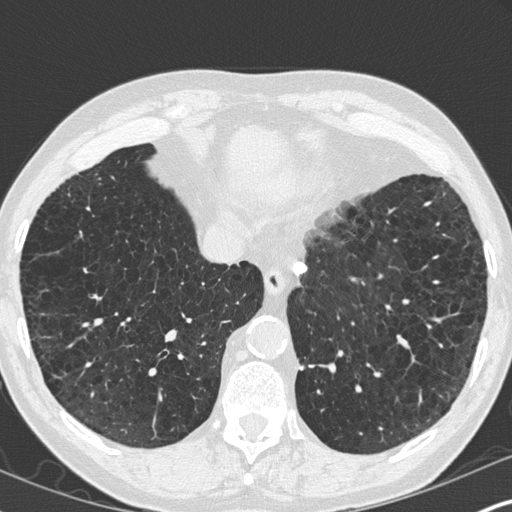
Chest CT, axial plane, 120 kVp, kernel B45f. Slice 96/347 from the bottom of the scan; thickness 1.00 mm; image width 320 mm.
Pulmonary nodule, outlined by two of the four readers, one of them on this slice. Box on this slice left=299, top=364, right=316, bottom=371, the one reader's outline on this slice; longest diameter on this slice 11.3 mm. Ratings across the readers, for the whole nodule: texture 5/5 (solid), both readers agreeing; margin from 4/5 to 5/5 (circumscribed) across the two readers; sphericity from 3/5 (ovoid) to 4/5 across the two readers; calcification solid calcification, both readers agreeing; internal structure soft tissue, both readers agreeing; subtlety 5/5 from both readers; malignancy likelihood 1/5, both readers agreeing. Scale key (1–5): texture non-solid→solid, margin indistinct→circumscribed, sphericity linear→round, subtlety extremely subtle→obvious, malignancy likelihood highly unlikely→highly suspicious of cancer. Box edges are in pixels from the top-left corner of the image.